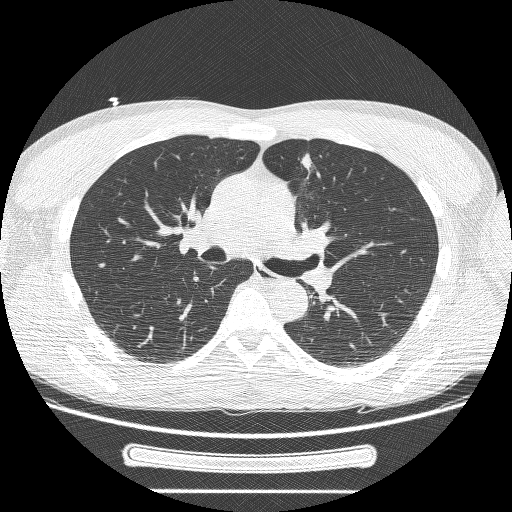
Axial chest CT slice 146 of 244 (counted from the lowest slice); 1.25 mm thick, image width 373 mm. Pulmonary nodule, outlined by three of the four readers. Box on this slice left=300, top=152, right=313, bottom=170, the union of the readers' outlines on this slice; median longest diameter on this slice 12.7 mm (readers' outlines 8.8–13.4 mm). Ratings, median across the readers with their spread, for the whole nodule: texture 5/5 (solid) at the median of three readers, spread 3/5 (part-solid) to 5/5 (solid); median margin 2/5 (readers ranged 1/5 (indistinct) to 3/5); median sphericity 3/5 (ovoid) (readers ranged 2/5 to 4/5); calcification absent from all three readers; internal structure soft tissue from all three readers; subtlety 5/5, all three readers agreeing; median malignancy likelihood 5/5 (readers ranged 3–5). Scale key (1–5): texture non-solid→solid, margin indistinct→circumscribed, sphericity linear→round, subtlety extremely subtle→obvious, malignancy likelihood highly unlikely→highly suspicious of cancer. Box edges are in pixels from the top-left corner of the image.
Scan settings: 120 kVp, BONE reconstruction kernel.